One axial slice (306 of 372, counting up from the lowest) of a chest CT acquired at 120 kVp with the STANDARD kernel; the image is 300 mm wide and the slice is 1.25 mm thick.
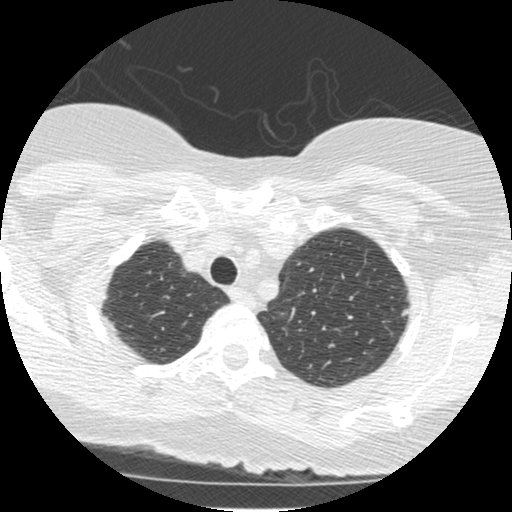
Pulmonary nodule at left=401, top=309, right=410, bottom=317 (box = that reader's outline on this slice), outlined by one of the four readers; longest diameter on this slice 6.6 mm. Ratings by that reader, for the whole nodule: texture 5/5 (solid); margin 4/5; sphericity 3/5 (ovoid); calcification absent; internal structure soft tissue; subtlety 5/5; malignancy likelihood 3/5. Scale key (1–5): texture non-solid→solid, margin indistinct→circumscribed, sphericity linear→round, subtlety extremely subtle→obvious, malignancy likelihood highly unlikely→highly suspicious of cancer. Box edges are in pixels from the top-left corner of the image.